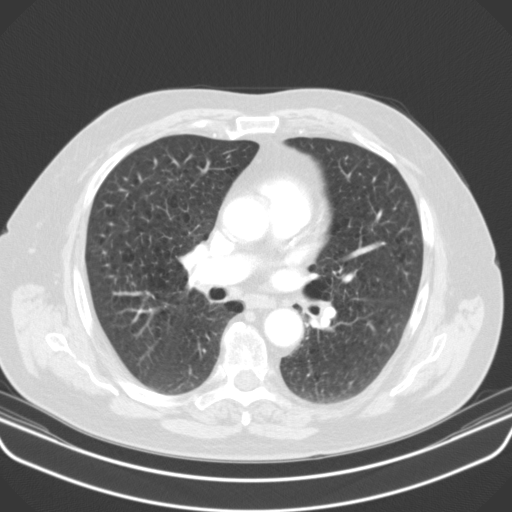
This is axial slice 62 of 107 (slice 1 is the lowest) of a chest CT; the image is 380 mm wide and the slice is 3.00 mm thick. Pulmonary nodule at left=144, top=290, right=154, bottom=298 (box = the union of the readers' outlines on this slice), outlined by all four readers, two of them on this slice; the two outlines give a longest diameter on this slice between 6.4 and 7.4 mm. Ratings across the readers, for the whole nodule: texture from 3/5 (part-solid) to 5/5 (solid) across the four readers; margin from 2/5 to 4/5 across the four readers; sphericity from 3/5 (ovoid) to 5/5 (round) across the four readers; calcification absent from all four readers; internal structure soft tissue, all four readers agreeing; subtlety 5/5, all four readers agreeing; malignancy likelihood from 2/5 to 4/5 across the four readers. Scale key (1–5): texture non-solid→solid, margin indistinct→circumscribed, sphericity linear→round, subtlety extremely subtle→obvious, malignancy likelihood highly unlikely→highly suspicious of cancer. Box edges are in pixels from the top-left corner of the image.
Acquired at 130 kVp and reconstructed with the B31s kernel.